Axial chest CT slice 72 of 123 (counted from the lowest slice); tube voltage 135 kVp, convolution kernel FC01; slices 3.00 mm thick, image width 449 mm.
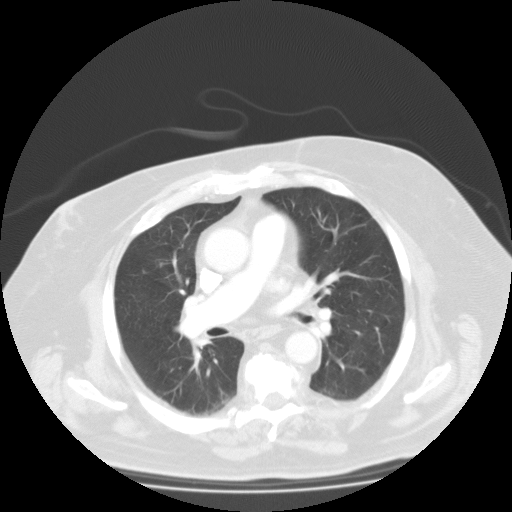
No nodule of 3 mm or larger was outlined by any of the four readers on this slice.